Axial chest CT slice 73 of 280 (counted from the lowest slice); tube voltage 140 kVp, convolution kernel D; slices 1.00 mm thick, image width 410 mm.
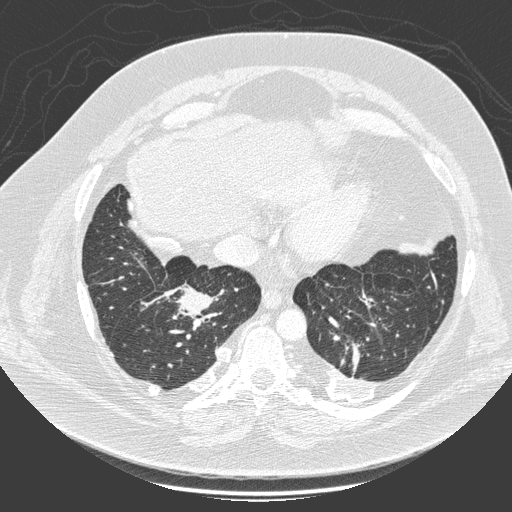
Pulmonary nodule at left=179, top=287, right=213, bottom=322 (box = that reader's outline on this slice), outlined by one of the four readers; longest diameter on this slice 30.2 mm. Ratings by that reader, for the whole nodule: texture 5/5 (solid); margin 4/5; sphericity 5/5 (round); calcification non-central calcification; internal structure soft tissue; subtlety 5/5; malignancy likelihood 5/5. Scale key (1–5): texture non-solid→solid, margin indistinct→circumscribed, sphericity linear→round, subtlety extremely subtle→obvious, malignancy likelihood highly unlikely→highly suspicious of cancer. Box edges are in pixels from the top-left corner of the image.